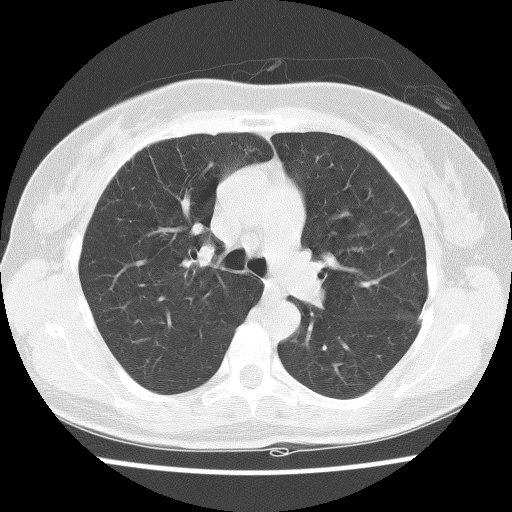
One axial slice (78 of 115, counting up from the lowest) of a chest CT acquired at 140 kVp with the BONE kernel; the image is 300 mm wide and the slice is 2.50 mm thick.
No nodule 3 mm or larger was outlined here by any reader.